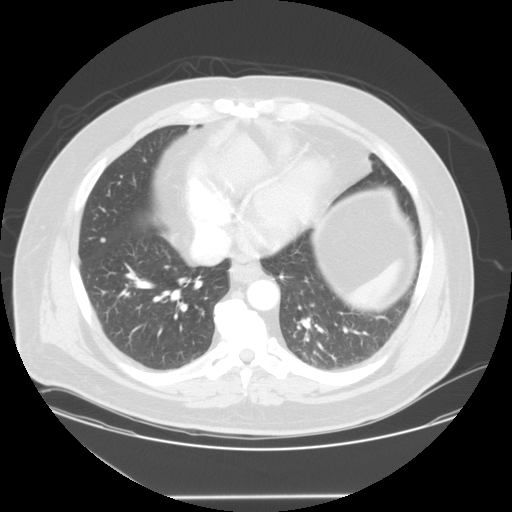
Axial slice 61 of 127 of a chest CT (slice 1 is the lowest), reconstructed with the STANDARD kernel at 120 kVp; 2.50 mm slice thickness and 440 mm image width.
Pulmonary nodule at left=100, top=237, right=106, bottom=243 (box = the union of the readers' outlines on this slice), outlined by two of the four readers; the two outlines give a longest diameter on this slice of 5.4 mm. Ratings across the readers, for the whole nodule: texture 5/5 (solid), both readers agreeing; margin 5/5 (circumscribed) from both readers; sphericity 5/5 (round) from both readers; calcification absent, both readers agreeing; internal structure soft tissue, both readers agreeing; subtlety 2–5/5 (the readers disagree); malignancy likelihood 2/5 from both readers. Scale key (1–5): texture non-solid→solid, margin indistinct→circumscribed, sphericity linear→round, subtlety extremely subtle→obvious, malignancy likelihood highly unlikely→highly suspicious of cancer. Box edges are in pixels from the top-left corner of the image.